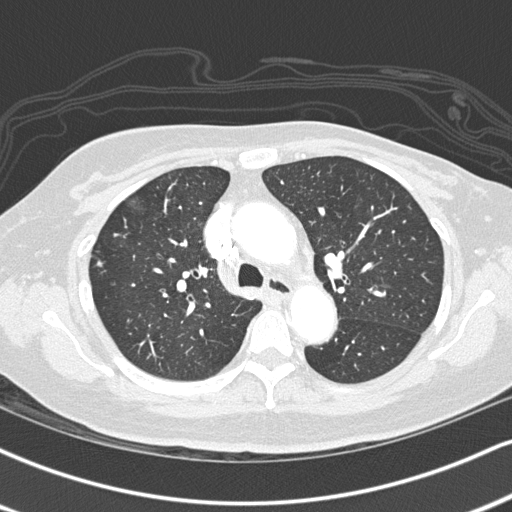
Axial slice 175 of 260 of a chest CT (slice 1 is the lowest), reconstructed with the B45f kernel at 120 kVp; 1.00 mm slice thickness and 320 mm image width.
Pulmonary nodule at left=96, top=258, right=104, bottom=267 (box = the union of the readers' outlines on this slice), outlined by two of the four readers; the two outlines give a longest diameter on this slice between 5.0 and 6.6 mm. The readers' ratings, as ranges where they differ, for the whole nodule: texture from 2/5 to 5/5 (solid) across the two readers; margin from 1/5 (indistinct) to 5/5 (circumscribed) across the two readers; sphericity from 4/5 to 5/5 (round) across the two readers; calcification absent from both readers; internal structure soft tissue from both readers; subtlety 3/5, both readers agreeing; malignancy likelihood 2/5 from both readers. Scale key (1–5): texture non-solid→solid, margin indistinct→circumscribed, sphericity linear→round, subtlety extremely subtle→obvious, malignancy likelihood highly unlikely→highly suspicious of cancer. Box edges are in pixels from the top-left corner of the image.